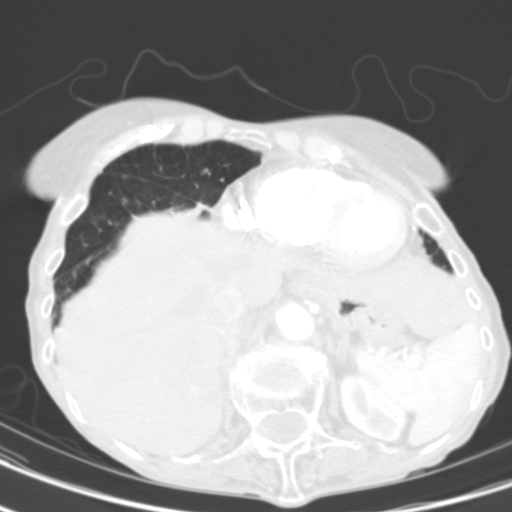
Axial slice 26 of 104 of a chest CT (slice 1 is the lowest), reconstructed with the B31s kernel at 130 kVp; 3.00 mm slice thickness and 272 mm image width.
Pulmonary nodule at left=122, top=198, right=127, bottom=201 (box = the union of the readers' outlines on this slice), outlined by three of the four readers, two of them on this slice; median longest diameter on this slice 3.1 mm (readers' outlines 3.1 mm). Median ratings and the readers' spread, for the whole nodule: texture 5/5 (solid), all three readers agreeing; margin 4/5 at the median of three readers, spread 2/5 to 5/5 (circumscribed); median sphericity 3/5 (ovoid) (readers ranged 2/5 to 5/5 (round)); calcification absent from all three readers; internal structure soft tissue, all three readers agreeing; subtlety 4/5 at the median of three readers, spread 4–5; malignancy likelihood 2/5 at the median of three readers, spread 1–3. Scale key (1–5): texture non-solid→solid, margin indistinct→circumscribed, sphericity linear→round, subtlety extremely subtle→obvious, malignancy likelihood highly unlikely→highly suspicious of cancer. Box edges are in pixels from the top-left corner of the image.